Axial slice 98 of 147 of a chest CT (slice 1 is the lowest), reconstructed with the LUNG kernel at 120 kVp; 2.50 mm slice thickness and 380 mm image width.
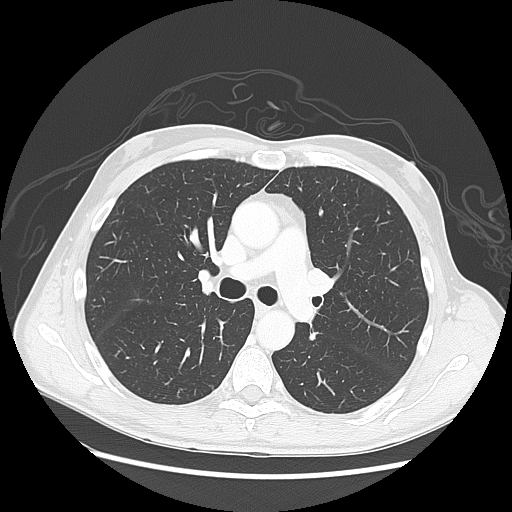
Pulmonary nodule at left=308, top=331, right=317, bottom=342 (box = the union of the readers' outlines on this slice), outlined by three of the four readers; longest diameter on this slice 7.2 mm on average over the three outlines (5.8–8.5 mm). Ratings, by the readers' most common answer with dissent counted, for the whole nodule: texture 5/5 (solid) from all three readers; margin 4/5 from all three readers; most readers (two of three) put sphericity at 5/5 (round), others 4/5 (one); calcification absent from all three readers; internal structure soft tissue from all three readers; most readers (two of three) put subtlety at 3/5, others 1/5 (one); most readers (two of three) put malignancy likelihood at 3/5, others 2/5 (one). Scale key (1–5): texture non-solid→solid, margin indistinct→circumscribed, sphericity linear→round, subtlety extremely subtle→obvious, malignancy likelihood highly unlikely→highly suspicious of cancer. Box edges are in pixels from the top-left corner of the image.